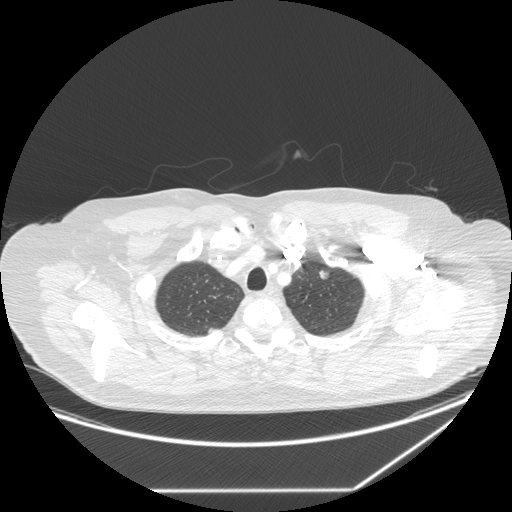
Chest CT, axial plane, 120 kVp, kernel STANDARD. Slice 223/258 from the bottom of the scan; thickness 1.25 mm; image width 440 mm.
Pulmonary nodule at left=319, top=270, right=329, bottom=279 (box = the union of the readers' outlines on this slice), outlined by all four readers; longest diameter on this slice 8.6 mm on average over the four outlines (6.7–10.5 mm). Ratings, by the readers' most common answer with dissent counted, for the whole nodule: texture 5/5 (solid), all four readers agreeing; margin split among the readers: 4/5 (two), 5/5 (circumscribed) (two); sphericity 3/5 (ovoid) by two of four readers; the rest gave 4/5 (one), 5/5 (round) (one); calcification absent from all four readers; internal structure soft tissue from all four readers; most readers (three of four) put subtlety at 5/5, others 4/5 (one); malignancy likelihood split among the readers: 3/5 (two), 4/5 (two). Scale key (1–5): texture non-solid→solid, margin indistinct→circumscribed, sphericity linear→round, subtlety extremely subtle→obvious, malignancy likelihood highly unlikely→highly suspicious of cancer. Box edges are in pixels from the top-left corner of the image.